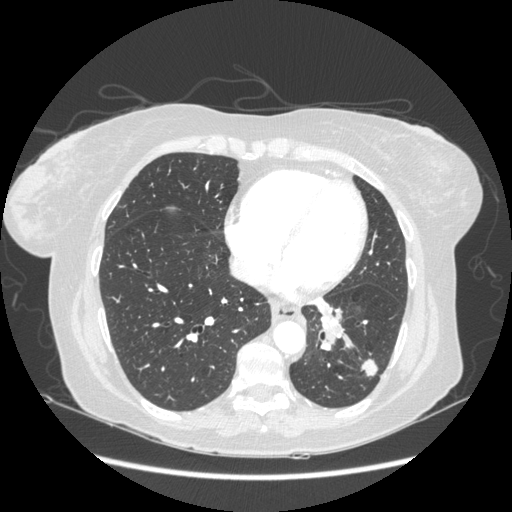
Axial chest CT slice 85 of 230 (counted from the lowest slice); 1.25 mm thick, image width 380 mm. Pulmonary nodule outlined by all four readers; box left=359, top=357, right=379, bottom=377 (the union of the readers' outlines on this slice); the four outlines give a longest diameter on this slice between 12.2 and 15.0 mm. Ratings across the readers, for the whole nodule: texture 5/5 (solid), all four readers agreeing; margin from 3/5 to 5/5 (circumscribed) across the four readers; sphericity from 3/5 (ovoid) to 5/5 (round) across the four readers; calcification absent, all four readers agreeing; internal structure soft tissue from all four readers; subtlety 5/5, all four readers agreeing; malignancy likelihood rated between 3 and 5 out of 5 by the four readers. Scale key (1–5): texture non-solid→solid, margin indistinct→circumscribed, sphericity linear→round, subtlety extremely subtle→obvious, malignancy likelihood highly unlikely→highly suspicious of cancer. Box edges are in pixels from the top-left corner of the image.
Tube voltage 120 kVp; convolution kernel STANDARD.